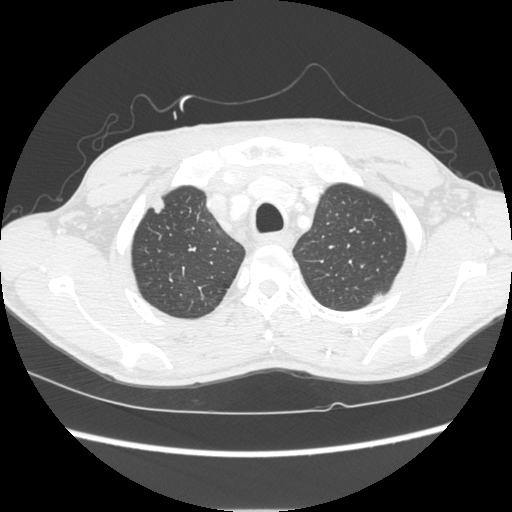
Axial chest CT slice 219 of 261 (counted from the lowest slice); tube voltage 120 kVp, convolution kernel STANDARD; slices 1.25 mm thick, image width 350 mm.
Pulmonary nodule at left=150, top=197, right=165, bottom=214 (box = the union of the readers' outlines on this slice), outlined by all four readers; the four outlines give a longest diameter on this slice between 9.9 and 12.1 mm. Ratings across the readers, for the whole nodule: texture 5/5 (solid), all four readers agreeing; margin 5/5 (circumscribed) from all four readers; sphericity from 4/5 to 5/5 (round) across the four readers; calcification absent from all four readers; internal structure soft tissue, all four readers agreeing; subtlety rated between 3 and 5 out of 5 by the four readers; malignancy likelihood 2–5/5 (the readers disagree). Scale key (1–5): texture non-solid→solid, margin indistinct→circumscribed, sphericity linear→round, subtlety extremely subtle→obvious, malignancy likelihood highly unlikely→highly suspicious of cancer. Box edges are in pixels from the top-left corner of the image.